Chest CT, axial plane, 120 kVp, kernel B. Slice 78/315 from the bottom of the scan; thickness 2.00 mm; image width 425 mm.
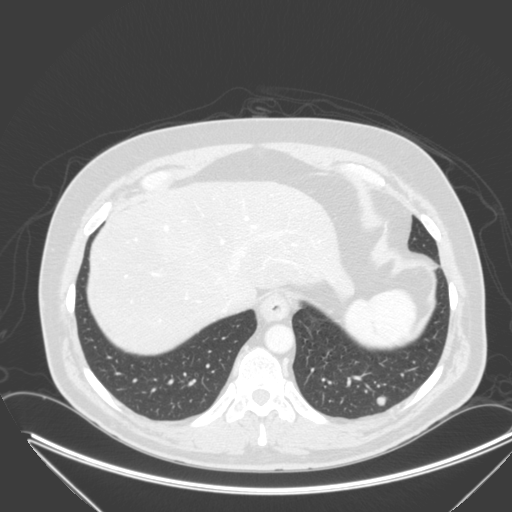
Pulmonary nodule at left=374, top=394, right=388, bottom=406 (box = the union of the readers' outlines on this slice), outlined by all four readers; longest diameter on this slice 8.5–12.3 mm across the four outlines. Ratings across the readers, for the whole nodule: texture 5/5 (solid) from all four readers; margin from 4/5 to 5/5 (circumscribed) across the four readers; sphericity from 3/5 (ovoid) to 5/5 (round) across the four readers; calcification absent from all four readers; internal structure soft tissue from all four readers; subtlety from 4/5 to 5/5 across the four readers; malignancy likelihood 3–4/5 (the readers disagree). Scale key (1–5): texture non-solid→solid, margin indistinct→circumscribed, sphericity linear→round, subtlety extremely subtle→obvious, malignancy likelihood highly unlikely→highly suspicious of cancer. Box edges are in pixels from the top-left corner of the image.